Chest CT, axial plane, 120 kVp, kernel STANDARD. Slice 348/522 from the bottom of the scan; thickness 1.25 mm; image width 360 mm.
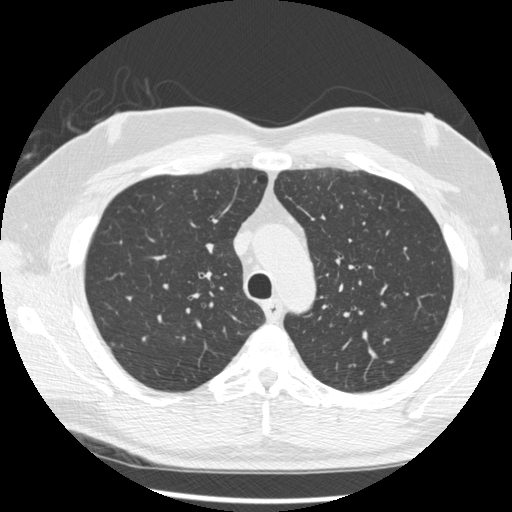
Pulmonary nodule at left=111, top=343, right=115, bottom=346 (box = that reader's outline on this slice), outlined by one of the four readers; longest diameter on this slice 3.5 mm. That reader's ratings, for the whole nodule: texture 5/5 (solid); margin 5/5 (circumscribed); sphericity 4/5; calcification absent; internal structure soft tissue; subtlety 4/5; malignancy likelihood 3/5. Scale key (1–5): texture non-solid→solid, margin indistinct→circumscribed, sphericity linear→round, subtlety extremely subtle→obvious, malignancy likelihood highly unlikely→highly suspicious of cancer. Box edges are in pixels from the top-left corner of the image.